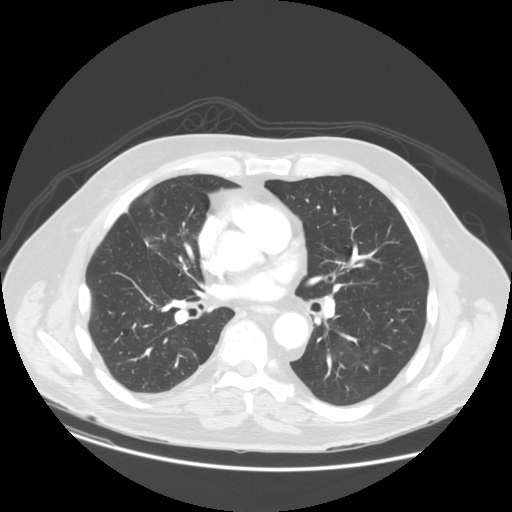
Axial chest CT slice 64 of 140 (counted from the lowest slice); tube voltage 120 kVp, convolution kernel STANDARD; slices 2.50 mm thick, image width 420 mm.
Pulmonary nodule, outlined by one of the four readers. Box on this slice left=371, top=346, right=380, bottom=355, that reader's outline on this slice; longest diameter on this slice 8.1 mm. Ratings by that reader, for the whole nodule: texture 1/5 (non-solid); margin 2/5; sphericity 5/5 (round); calcification absent; internal structure soft tissue; subtlety 1/5; malignancy likelihood 2/5. Scale key (1–5): texture non-solid→solid, margin indistinct→circumscribed, sphericity linear→round, subtlety extremely subtle→obvious, malignancy likelihood highly unlikely→highly suspicious of cancer. Box edges are in pixels from the top-left corner of the image.